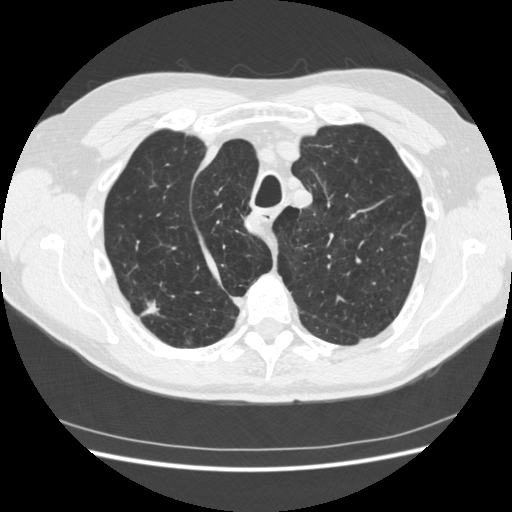
Chest CT, axial plane, 120 kVp, kernel STANDARD. Slice 362/481 from the bottom of the scan; thickness 1.25 mm; image width 360 mm.
Pulmonary nodule at left=139, top=296, right=164, bottom=318 (box = the union of the readers' outlines on this slice), outlined by all four readers; the four outlines give a longest diameter on this slice between 14.9 and 23.0 mm. The readers' ratings, as ranges where they differ, for the whole nodule: texture from 4/5 to 5/5 (solid) across the four readers; margin from 1/5 (indistinct) to 4/5 across the four readers; sphericity from 2/5 to 5/5 (round) across the four readers; calcification absent, all four readers agreeing; internal structure soft tissue from all four readers; subtlety 5/5 from all four readers; malignancy likelihood from 4/5 to 5/5 across the four readers. Scale key (1–5): texture non-solid→solid, margin indistinct→circumscribed, sphericity linear→round, subtlety extremely subtle→obvious, malignancy likelihood highly unlikely→highly suspicious of cancer. Box edges are in pixels from the top-left corner of the image.